Axial chest CT slice 279 of 477 (counted from the lowest slice); tube voltage 120 kVp, convolution kernel STANDARD; slices 1.25 mm thick, image width 320 mm.
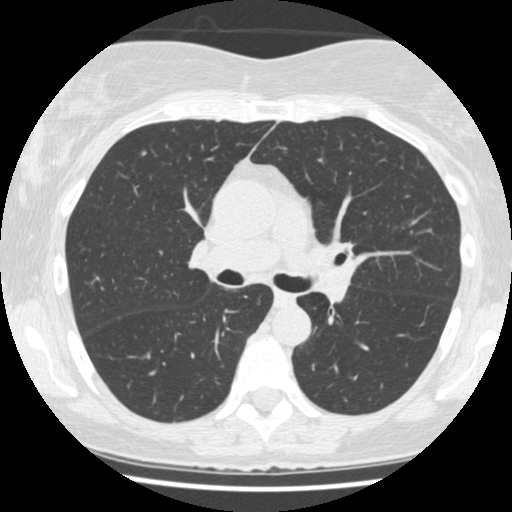
Pulmonary nodule at left=141, top=151, right=147, bottom=156 (box = the union of the readers' outlines on this slice), outlined by two of the four readers; the two outlines give a longest diameter on this slice between 3.1 and 4.2 mm. Ratings across the readers, for the whole nodule: texture 5/5 (solid), both readers agreeing; margin from 3/5 to 4/5 across the two readers; sphericity from 4/5 to 5/5 (round) across the two readers; calcification absent, both readers agreeing; internal structure soft tissue from both readers; subtlety rated between 1 and 2 out of 5 by the two readers; malignancy likelihood 1–2/5 (the readers disagree). Scale key (1–5): texture non-solid→solid, margin indistinct→circumscribed, sphericity linear→round, subtlety extremely subtle→obvious, malignancy likelihood highly unlikely→highly suspicious of cancer. Box edges are in pixels from the top-left corner of the image.